Chest CT, axial plane, 120 kVp, kernel STANDARD. Slice 206/557 from the bottom of the scan; thickness 1.25 mm; image width 360 mm.
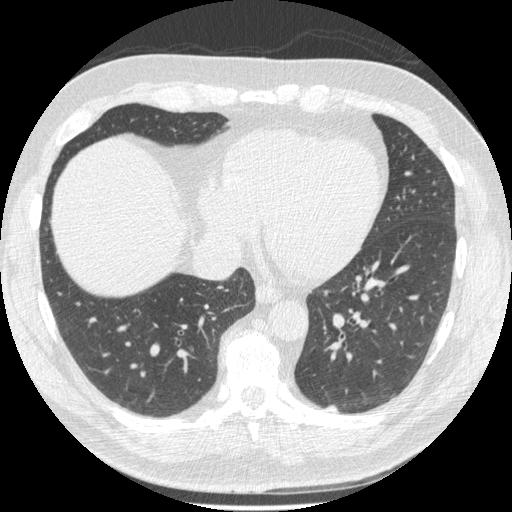
Pulmonary nodule, outlined by two of the four readers. Box on this slice left=325, top=405, right=338, bottom=412, the union of the readers' outlines on this slice; median longest diameter on this slice 9.1 mm (readers' outlines 8.7–9.6 mm). Median ratings and the readers' spread, for the whole nodule: texture 5/5 (solid) from both readers; margin 3/5 from both readers; sphericity 3/5 (ovoid) from both readers; calcification absent from both readers; internal structure soft tissue from both readers; subtlety 3/5, both readers agreeing; median malignancy likelihood 2/5 (readers ranged 1–3). Scale key (1–5): texture non-solid→solid, margin indistinct→circumscribed, sphericity linear→round, subtlety extremely subtle→obvious, malignancy likelihood highly unlikely→highly suspicious of cancer. Box edges are in pixels from the top-left corner of the image.